One axial slice (209 of 347, counting up from the lowest) of a chest CT acquired at 120 kVp with the B45f kernel; the image is 320 mm wide and the slice is 1.00 mm thick.
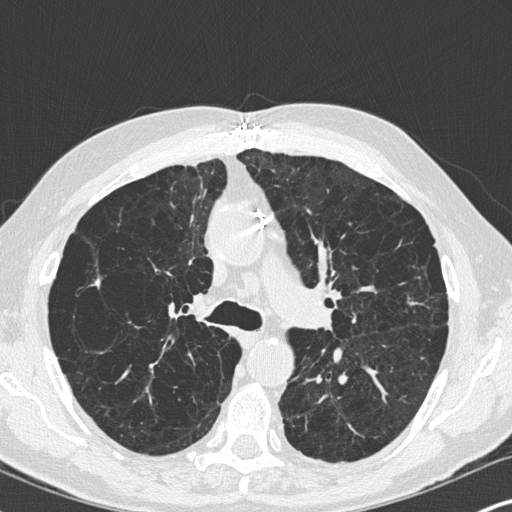
Pulmonary nodule, outlined by two of the four readers. Box on this slice left=94, top=278, right=101, bottom=288, the union of the readers' outlines on this slice; longest diameter on this slice 6.0 mm on average over the two outlines (5.8–6.3 mm). The readers' prevailing ratings and who disagreed, for the whole nodule: texture 5/5 (solid), both readers agreeing; margin split among the readers: 3/5 (one), 5/5 (circumscribed) (one); sphericity 2/5, both readers agreeing; calcification absent, both readers agreeing; internal structure soft tissue from both readers; subtlety 3/5, both readers agreeing; malignancy likelihood split among the readers: 2/5 (one), 3/5 (one). Scale key (1–5): texture non-solid→solid, margin indistinct→circumscribed, sphericity linear→round, subtlety extremely subtle→obvious, malignancy likelihood highly unlikely→highly suspicious of cancer. Box edges are in pixels from the top-left corner of the image.